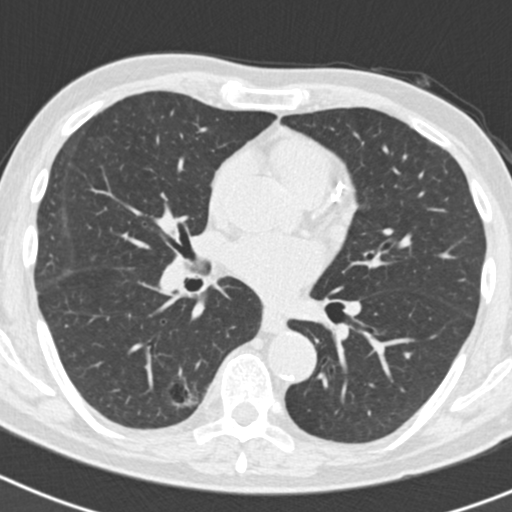
Chest CT, axial plane, 120 kVp, kernel B30f. Slice 100/186 from the bottom of the scan; thickness 2.00 mm; image width 300 mm.
Pulmonary nodule at left=166, top=378, right=198, bottom=408 (box = that reader's outline on this slice), outlined by one of the four readers; longest diameter on this slice 21.5 mm. That reader's ratings, for the whole nodule: texture 1/5 (non-solid); margin 2/5; sphericity 4/5; calcification absent; internal structure soft tissue; subtlety 5/5; malignancy likelihood 3/5. Scale key (1–5): texture non-solid→solid, margin indistinct→circumscribed, sphericity linear→round, subtlety extremely subtle→obvious, malignancy likelihood highly unlikely→highly suspicious of cancer. Box edges are in pixels from the top-left corner of the image.